Axial chest CT slice 100 of 135 (counted from the lowest slice); tube voltage 120 kVp, convolution kernel LUNG; slices 2.50 mm thick, image width 400 mm.
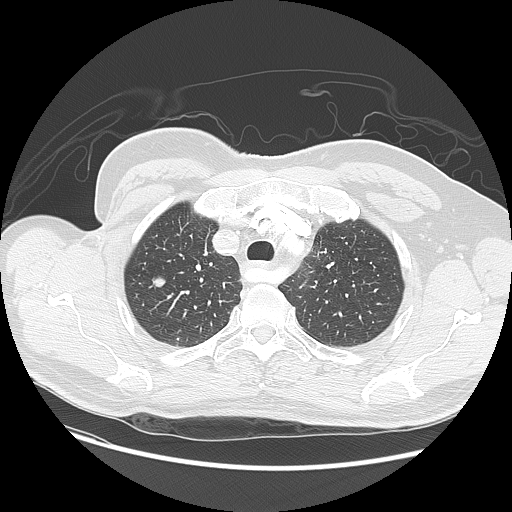
Pulmonary nodule at left=152, top=276, right=166, bottom=287 (box = the union of the readers' outlines on this slice), outlined by all four readers; longest diameter on this slice 10.6 mm on average over the four outlines (9.4–11.4 mm). The readers' prevailing ratings and who disagreed, for the whole nodule: texture 5/5 (solid), all four readers agreeing; most readers (three of four) put margin at 5/5 (circumscribed), others 4/5 (one); most readers (three of four) put sphericity at 4/5, others 5/5 (round) (one); calcification absent, all four readers agreeing; internal structure soft tissue, all four readers agreeing; subtlety 5/5 by three of four readers; the rest gave 4/5 (one); malignancy likelihood 4/5 by three of four readers; the rest gave 2/5 (one). Scale key (1–5): texture non-solid→solid, margin indistinct→circumscribed, sphericity linear→round, subtlety extremely subtle→obvious, malignancy likelihood highly unlikely→highly suspicious of cancer. Box edges are in pixels from the top-left corner of the image.